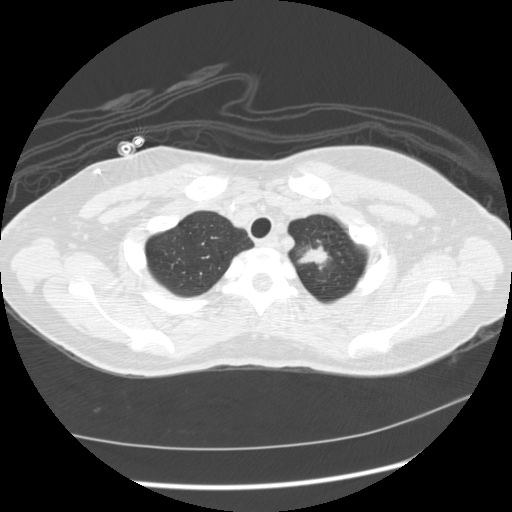
One axial slice (178 of 209, counting up from the lowest) of a chest CT acquired at 120 kVp with the STANDARD kernel; the image is 355 mm wide and the slice is 1.25 mm thick.
Pulmonary nodule at left=295, top=244, right=329, bottom=267 (box = the union of the readers' outlines on this slice), outlined by all four readers; median longest diameter on this slice 22.2 mm (readers' outlines 21.2–23.7 mm). Ratings, median across the readers with their spread, for the whole nodule: median texture 4/5 (readers ranged 4/5 to 5/5 (solid)); margin 3.5/5 at the median of four readers, spread 3/5 to 4/5; sphericity 3.5/5 at the median of four readers, spread 2/5 to 5/5 (round); calcification absent from all four readers; internal structure soft tissue from all four readers; subtlety 5/5, all four readers agreeing; malignancy likelihood 4.5/5 at the median of four readers, spread 3–5. Scale key (1–5): texture non-solid→solid, margin indistinct→circumscribed, sphericity linear→round, subtlety extremely subtle→obvious, malignancy likelihood highly unlikely→highly suspicious of cancer. Box edges are in pixels from the top-left corner of the image.